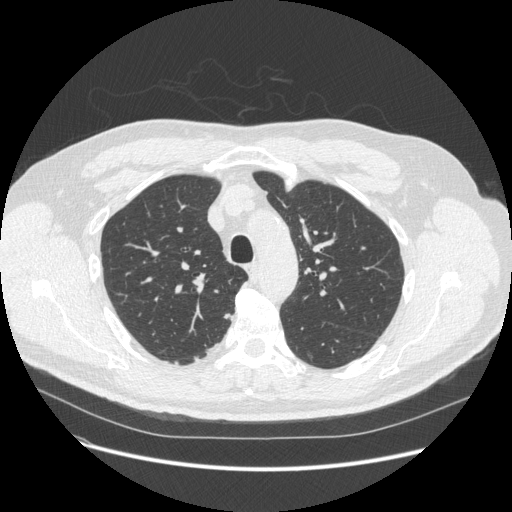
Axial slice 392 of 541 of a chest CT (slice 1 is the lowest), reconstructed with the STANDARD kernel at 120 kVp; 1.25 mm slice thickness and 400 mm image width.
Pulmonary nodule, outlined by three of the four readers. Box on this slice left=222, top=313, right=231, bottom=320, the union of the readers' outlines on this slice; median longest diameter on this slice 6.7 mm (readers' outlines 5.9–7.4 mm). Ratings, median across the readers with their spread, for the whole nodule: texture 5/5 (solid), all three readers agreeing; median margin 4/5 (readers ranged 3/5 to 5/5 (circumscribed)); sphericity 3/5 (ovoid) at the median of three readers, spread 2/5 to 4/5; calcification absent, all three readers agreeing; internal structure soft tissue from all three readers; median subtlety 4/5 (readers ranged 3–5); malignancy likelihood 2/5 at the median of three readers, spread 2–4. Scale key (1–5): texture non-solid→solid, margin indistinct→circumscribed, sphericity linear→round, subtlety extremely subtle→obvious, malignancy likelihood highly unlikely→highly suspicious of cancer. Box edges are in pixels from the top-left corner of the image.